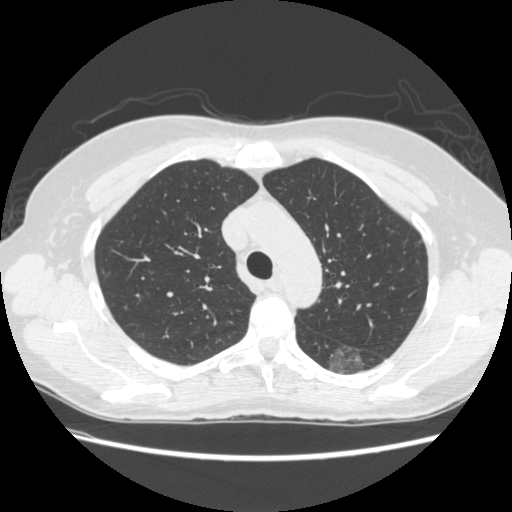
Slice 186/261 of a chest CT, counting up from the lowest; image width 349 mm, slice thickness 1.25 mm. Pulmonary nodule, outlined by two of the four readers. Box on this slice left=329, top=347, right=364, bottom=375, the union of the readers' outlines on this slice; longest diameter on this slice 24.5 mm on average over the two outlines (24.4–24.6 mm). The readers' prevailing ratings and who disagreed, for the whole nodule: texture split among the readers: 1/5 (non-solid) (one), 2/5 (one); margin split among the readers: 1/5 (indistinct) (one), 2/5 (one); sphericity split among the readers: 3/5 (ovoid) (one), 5/5 (round) (one); calcification absent from both readers; internal structure soft tissue, both readers agreeing; subtlety split among the readers: 1/5 (one), 2/5 (one); malignancy likelihood split among the readers: 4/5 (one), 5/5 (one). Scale key (1–5): texture non-solid→solid, margin indistinct→circumscribed, sphericity linear→round, subtlety extremely subtle→obvious, malignancy likelihood highly unlikely→highly suspicious of cancer. Box edges are in pixels from the top-left corner of the image.
Scan settings: 120 kVp, STANDARD reconstruction kernel.